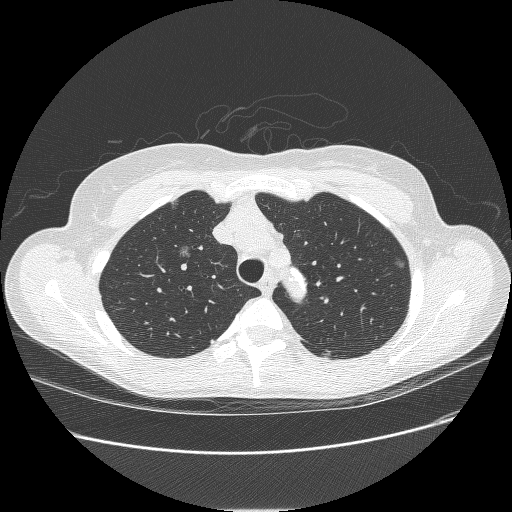
Chest CT, axial plane, 120 kVp, kernel BONE. Slice 195/238 from the bottom of the scan; thickness 1.25 mm; image width 360 mm.
Three pulmonary nodules on this slice, listed from the image's left to its right. (1) Pulmonary nodule outlined by all four readers, three of them on this slice; box left=171, top=199, right=178, bottom=208 (the union of the readers' outlines on this slice); longest diameter on this slice 6.3 mm on average over the three outlines (5.5–6.9 mm). Ratings, by the readers' most common answer with dissent counted, for the whole nodule: texture 1/5 (non-solid) by three of four readers; the rest gave 3/5 (part-solid) (one); margin 1/5 (indistinct) by three of four readers; the rest gave 5/5 (circumscribed) (one); sphericity 4/5 by two of four readers; the rest gave 3/5 (ovoid) (one), 5/5 (round) (one); calcification absent, all four readers agreeing; internal structure soft tissue, all four readers agreeing; subtlety 4/5 by two of four readers; the rest gave 2/5 (one), 3/5 (one); malignancy likelihood 4/5 by two of four readers; the rest gave 2/5 (one), 3/5 (one). (2) Pulmonary nodule, outlined by all four readers. Box on this slice left=178, top=245, right=191, bottom=258, the union of the readers' outlines on this slice; the four outlines give a longest diameter on this slice between 8.6 and 11.0 mm. The readers' ratings, as ranges where they differ, for the whole nodule: texture from 1/5 (non-solid) to 3/5 (part-solid) across the four readers; margin from 1/5 (indistinct) to 5/5 (circumscribed) across the four readers; sphericity from 3/5 (ovoid) to 5/5 (round) across the four readers; calcification absent from all four readers; internal structure soft tissue from all four readers; subtlety 2–4/5 (the readers disagree); malignancy likelihood from 2/5 to 4/5 across the four readers. (3) Pulmonary nodule at left=393, top=257, right=406, bottom=269 (box = the union of the readers' outlines on this slice), outlined by all four readers; longest diameter on this slice 8.5 mm on average over the four outlines (7.3–10.9 mm). Ratings, by the readers' most common answer with dissent counted, for the whole nodule: texture 1/5 (non-solid) by two of four readers; the rest gave 2/5 (one), 3/5 (part-solid) (one); margin 1/5 (indistinct) by three of four readers; the rest gave 4/5 (one); sphericity 4/5 from all four readers; calcification absent, all four readers agreeing; internal structure soft tissue from all four readers; subtlety split among the readers: 2/5 (two), 4/5 (two); most readers (three of four) put malignancy likelihood at 4/5, others 3/5 (one). Scale key (1–5): texture non-solid→solid, margin indistinct→circumscribed, sphericity linear→round, subtlety extremely subtle→obvious, malignancy likelihood highly unlikely→highly suspicious of cancer. Box edges are in pixels from the top-left corner of the image.